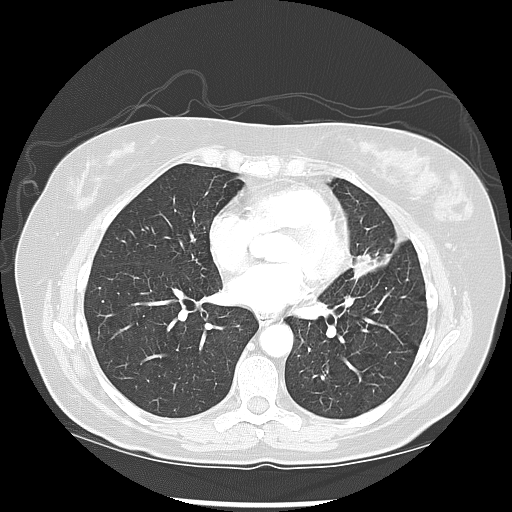
One axial slice (67 of 133, counting up from the lowest) of a chest CT acquired at 120 kVp with the LUNG kernel; the image is 360 mm wide and the slice is 2.50 mm thick.
Pulmonary nodule, outlined by three of the four readers, two of them on this slice. Box on this slice left=354, top=253, right=389, bottom=280, the union of the readers' outlines on this slice; median longest diameter on this slice 24.4 mm (readers' outlines 21.4–27.4 mm). Median ratings and the readers' spread, for the whole nodule: texture 5/5 (solid), all three readers agreeing; median margin 4/5 (readers ranged 3/5 to 4/5); sphericity 3/5 (ovoid), all three readers agreeing; calcification absent from all three readers; internal structure soft tissue from all three readers; subtlety 5/5, all three readers agreeing; malignancy likelihood 5/5, all three readers agreeing. Scale key (1–5): texture non-solid→solid, margin indistinct→circumscribed, sphericity linear→round, subtlety extremely subtle→obvious, malignancy likelihood highly unlikely→highly suspicious of cancer. Box edges are in pixels from the top-left corner of the image.